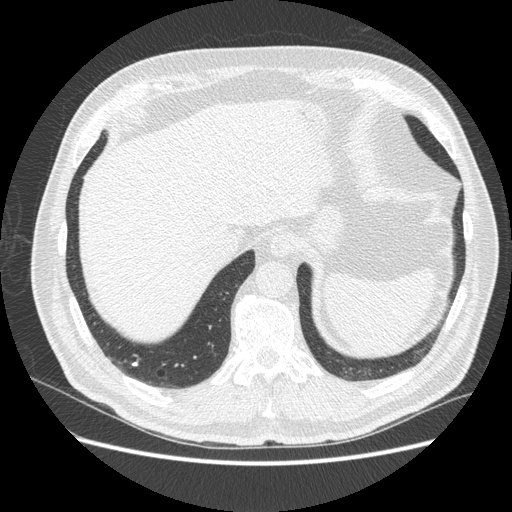
Chest CT, axial plane, 120 kVp, kernel STANDARD. Slice 114/503 from the bottom of the scan; thickness 1.25 mm; image width 380 mm.
Pulmonary nodule outlined by one of the four readers; box left=132, top=362, right=138, bottom=366 (that reader's outline on this slice); longest diameter on this slice 5.0 mm. That reader's ratings, for the whole nodule: texture 5/5 (solid); margin 5/5 (circumscribed); sphericity 3/5 (ovoid); calcification solid calcification; internal structure soft tissue; subtlety 3/5; malignancy likelihood 1/5. Scale key (1–5): texture non-solid→solid, margin indistinct→circumscribed, sphericity linear→round, subtlety extremely subtle→obvious, malignancy likelihood highly unlikely→highly suspicious of cancer. Box edges are in pixels from the top-left corner of the image.